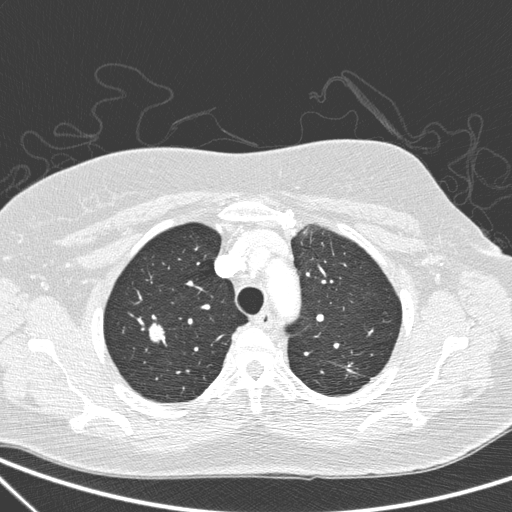
Axial chest CT slice 223 of 266 (counted from the lowest slice); 1.00 mm thick, image width 342 mm. Pulmonary nodule outlined by all four readers; box left=148, top=323, right=165, bottom=344 (the union of the readers' outlines on this slice); median longest diameter on this slice 13.9 mm (readers' outlines 13.3–14.5 mm). Ratings, median across the readers with their spread, for the whole nodule: texture 5/5 (solid) from all four readers; margin 3/5 at the median of four readers, spread 2/5 to 5/5 (circumscribed); median sphericity 4/5 (readers ranged 3/5 (ovoid) to 5/5 (round)); calcification absent from all four readers; internal structure soft tissue from all four readers; subtlety 5/5 from all four readers; median malignancy likelihood 5/5 (readers ranged 2–5). Scale key (1–5): texture non-solid→solid, margin indistinct→circumscribed, sphericity linear→round, subtlety extremely subtle→obvious, malignancy likelihood highly unlikely→highly suspicious of cancer. Box edges are in pixels from the top-left corner of the image.
Tube voltage 120 kVp; convolution kernel D.